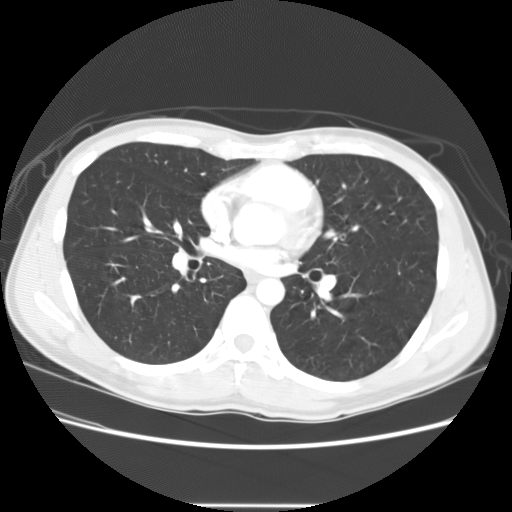
Axial chest CT slice 74 of 141 (counted from the lowest slice); 2.50 mm thick, image width 360 mm. No nodule 3 mm or larger was outlined here by any reader.
Scan settings: 120 kVp, STANDARD reconstruction kernel.